One axial slice (181 of 320, counting up from the lowest) of a chest CT acquired at 120 kVp with the B kernel; the image is 339 mm wide and the slice is 2.00 mm thick.
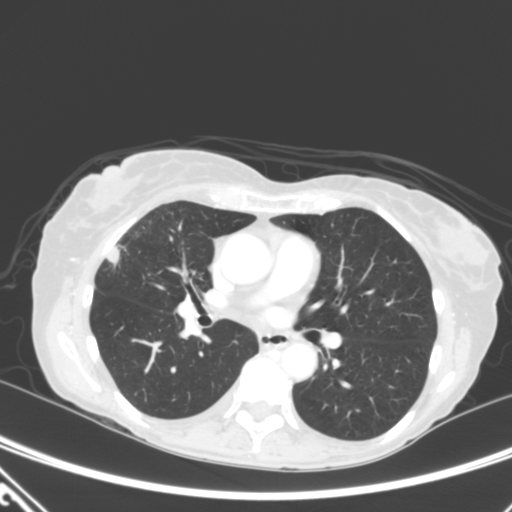
Pulmonary nodule outlined by all four readers; box left=106, top=245, right=120, bottom=266 (the union of the readers' outlines on this slice); median longest diameter on this slice 11.5 mm (readers' outlines 9.5–14.0 mm). Median ratings and the readers' spread, for the whole nodule: texture 5/5 (solid) from all four readers; margin 4/5 at the median of four readers, spread 3/5 to 5/5 (circumscribed); median sphericity 3.5/5 (readers ranged 3/5 (ovoid) to 5/5 (round)); calcification absent, all four readers agreeing; internal structure soft tissue, all four readers agreeing; subtlety 5/5 from all four readers; malignancy likelihood 4.5/5 at the median of four readers, spread 2–5. Scale key (1–5): texture non-solid→solid, margin indistinct→circumscribed, sphericity linear→round, subtlety extremely subtle→obvious, malignancy likelihood highly unlikely→highly suspicious of cancer. Box edges are in pixels from the top-left corner of the image.